Axial chest CT slice 123 of 208 (counted from the lowest slice); tube voltage 120 kVp, convolution kernel BONE; slices 1.25 mm thick, image width 370 mm.
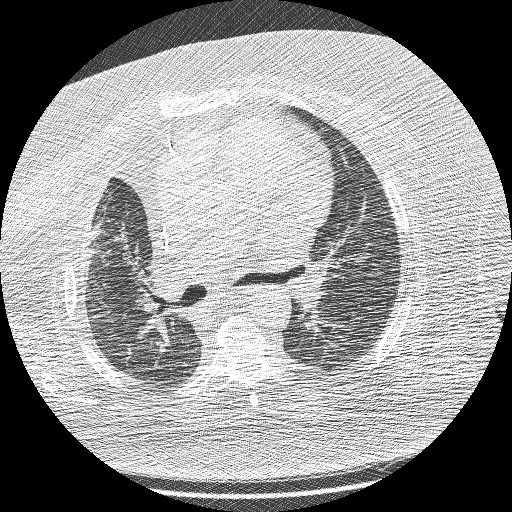
Pulmonary nodule, outlined by all four readers, one of them on this slice. Box on this slice left=92, top=227, right=103, bottom=241, the one reader's outline on this slice; longest diameter on this slice 11.4 mm. Ratings, by the readers' most common answer with dissent counted, for the whole nodule: texture 5/5 (solid) from all four readers; most readers (three of four) put margin at 3/5, others 1/5 (indistinct) (one); sphericity 3/5 (ovoid) by three of four readers; the rest gave 4/5 (one); calcification absent from all four readers; internal structure soft tissue, all four readers agreeing; subtlety 5/5, all four readers agreeing; malignancy likelihood 5/5, all four readers agreeing. Scale key (1–5): texture non-solid→solid, margin indistinct→circumscribed, sphericity linear→round, subtlety extremely subtle→obvious, malignancy likelihood highly unlikely→highly suspicious of cancer. Box edges are in pixels from the top-left corner of the image.